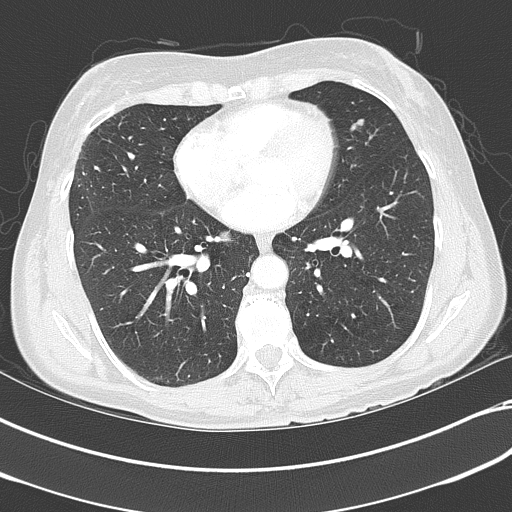
Axial slice 172 of 351 of a chest CT (slice 1 is the lowest), reconstructed with the B70f kernel at 120 kVp; 2.00 mm slice thickness and 329 mm image width.
Pulmonary nodule, outlined by all four readers. Box on this slice left=350, top=119, right=365, bottom=131, the union of the readers' outlines on this slice; median longest diameter on this slice 8.7 mm (readers' outlines 5.9–12.0 mm). Median ratings and the readers' spread, for the whole nodule: texture 5/5 (solid) at the median of four readers, spread 4/5 to 5/5 (solid); margin 4/5 at the median of four readers, spread 3/5 to 4/5; sphericity 2.5/5 at the median of four readers, spread 2/5 to 4/5; calcification absent, all four readers agreeing; internal structure soft tissue from all four readers; median subtlety 3.5/5 (readers ranged 3–4); malignancy likelihood 2/5 at the median of four readers, spread 1–4. Scale key (1–5): texture non-solid→solid, margin indistinct→circumscribed, sphericity linear→round, subtlety extremely subtle→obvious, malignancy likelihood highly unlikely→highly suspicious of cancer. Box edges are in pixels from the top-left corner of the image.